Axial chest CT slice 72 of 141 (counted from the lowest slice); tube voltage 120 kVp, convolution kernel STANDARD; slices 2.50 mm thick, image width 360 mm.
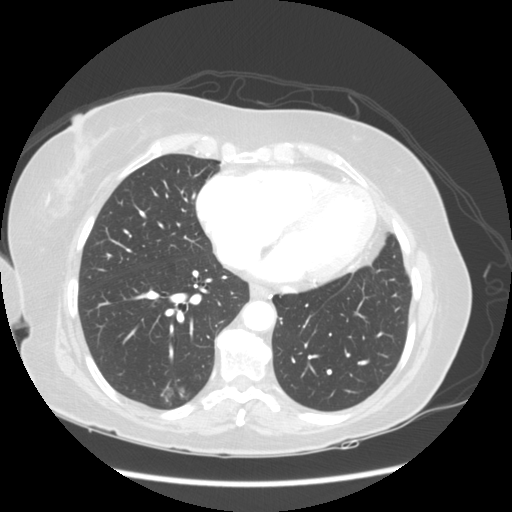
Pulmonary nodule outlined by all four readers; box left=160, top=386, right=191, bottom=404 (the union of the readers' outlines on this slice); the four outlines give a longest diameter on this slice between 14.5 and 20.2 mm. Ratings across the readers, for the whole nodule: texture 5/5 (solid) from all four readers; margin from 2/5 to 4/5 across the four readers; sphericity from 3/5 (ovoid) to 5/5 (round) across the four readers; calcification absent from all four readers; internal structure soft tissue from all four readers; subtlety 5/5, all four readers agreeing; malignancy likelihood 5/5 from all four readers. Scale key (1–5): texture non-solid→solid, margin indistinct→circumscribed, sphericity linear→round, subtlety extremely subtle→obvious, malignancy likelihood highly unlikely→highly suspicious of cancer. Box edges are in pixels from the top-left corner of the image.